One axial slice (90 of 157, counting up from the lowest) of a chest CT acquired at 120 kVp with the B30f kernel; the image is 320 mm wide and the slice is 2.00 mm thick.
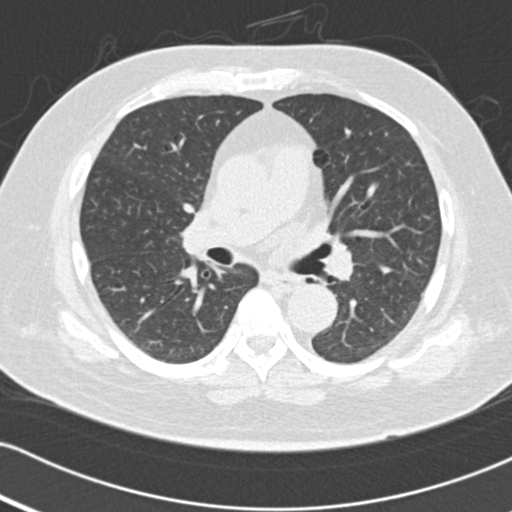
Pulmonary nodule, outlined by three of the four readers. Box on this slice left=378, top=265, right=393, bottom=276, the union of the readers' outlines on this slice; median longest diameter on this slice 8.5 mm (readers' outlines 5.0–10.6 mm). Ratings, median across the readers with their spread, for the whole nodule: texture 5/5 (solid) from all three readers; margin 4/5 at the median of three readers, spread 3/5 to 4/5; sphericity 3/5 (ovoid) from all three readers; calcification absent from all three readers; internal structure soft tissue, all three readers agreeing; median subtlety 3/5 (readers ranged 3–4); median malignancy likelihood 3/5 (readers ranged 1–4). Scale key (1–5): texture non-solid→solid, margin indistinct→circumscribed, sphericity linear→round, subtlety extremely subtle→obvious, malignancy likelihood highly unlikely→highly suspicious of cancer. Box edges are in pixels from the top-left corner of the image.